Axial slice 277 of 513 of a chest CT (slice 1 is the lowest), reconstructed with the STANDARD kernel at 120 kVp; 1.25 mm slice thickness and 360 mm image width.
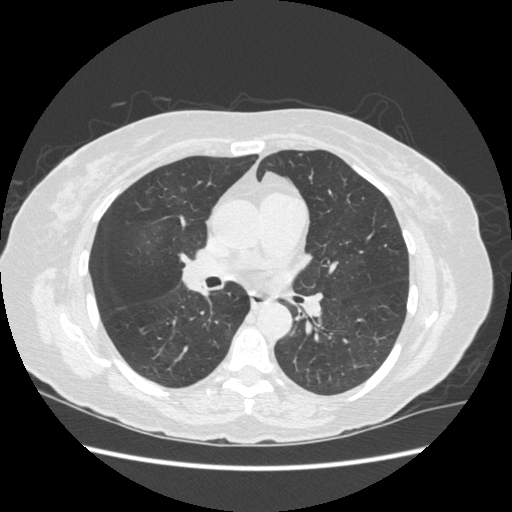
No nodule 3 mm or larger was outlined here by any reader.